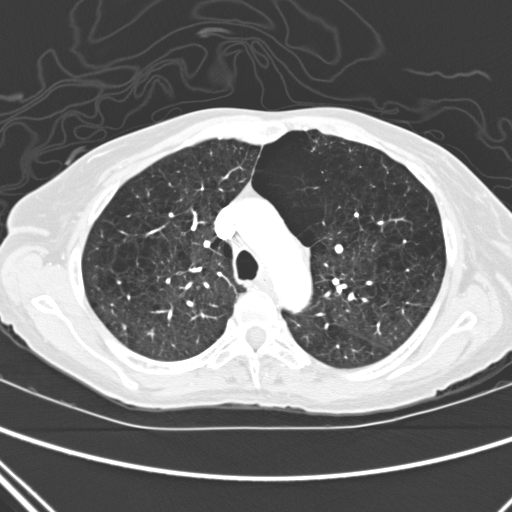
Axial slice 186 of 280 of a chest CT (slice 1 is the lowest), reconstructed with the D kernel at 120 kVp; 2.00 mm slice thickness and 321 mm image width.
Pulmonary nodule, outlined by two of the four readers. Box on this slice left=122, top=324, right=126, bottom=330, the union of the readers' outlines on this slice; longest diameter on this slice 4.0–4.2 mm across the two outlines. Ratings across the readers, for the whole nodule: texture 5/5 (solid), both readers agreeing; margin 5/5 (circumscribed) from both readers; sphericity from 4/5 to 5/5 (round) across the two readers; calcification absent, both readers agreeing; internal structure soft tissue from both readers; subtlety 2–3/5 (the readers disagree); malignancy likelihood 2/5, both readers agreeing. Scale key (1–5): texture non-solid→solid, margin indistinct→circumscribed, sphericity linear→round, subtlety extremely subtle→obvious, malignancy likelihood highly unlikely→highly suspicious of cancer. Box edges are in pixels from the top-left corner of the image.